One axial slice (162 of 305, counting up from the lowest) of a chest CT acquired at 140 kVp with the B kernel; the image is 427 mm wide and the slice is 2.00 mm thick.
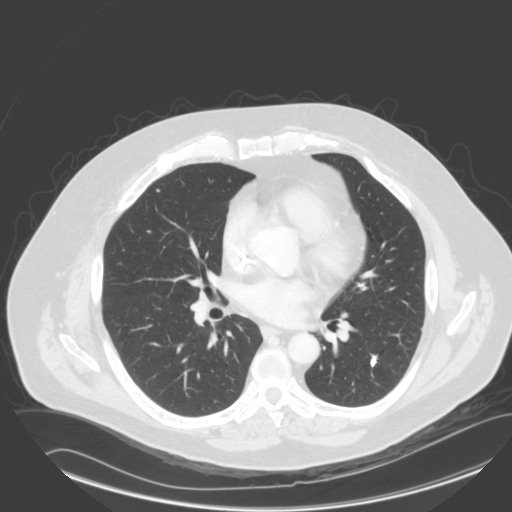
Pulmonary nodule, outlined by all four readers. Box on this slice left=370, top=355, right=378, bottom=367, the union of the readers' outlines on this slice; median longest diameter on this slice 9.9 mm (readers' outlines 6.7–11.6 mm). Ratings, median across the readers with their spread, for the whole nodule: texture 5/5 (solid), all four readers agreeing; margin 4/5 at the median of four readers, spread 2/5 to 5/5 (circumscribed); median sphericity 3/5 (ovoid) (readers ranged 1/5 (linear) to 4/5); calcification: solid calcification (three), absent (one); internal structure soft tissue from all four readers; median subtlety 5/5 (readers ranged 4–5); median malignancy likelihood 1/5 (readers ranged 1–4). Scale key (1–5): texture non-solid→solid, margin indistinct→circumscribed, sphericity linear→round, subtlety extremely subtle→obvious, malignancy likelihood highly unlikely→highly suspicious of cancer. Box edges are in pixels from the top-left corner of the image.